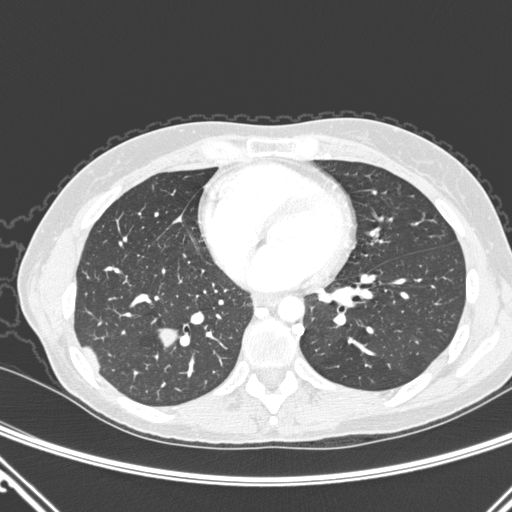
One axial slice (109 of 290, counting up from the lowest) of a chest CT acquired at 120 kVp with the D kernel; the image is 339 mm wide and the slice is 1.00 mm thick.
Pulmonary nodule at left=156, top=328, right=178, bottom=348 (box = the union of the readers' outlines on this slice), outlined by all four readers; longest diameter on this slice 14.6 mm on average over the four outlines (13.0–17.3 mm). The readers' prevailing ratings and who disagreed, for the whole nodule: texture 5/5 (solid) from all four readers; margin split among the readers: 4/5 (two), 5/5 (circumscribed) (two); sphericity 4/5 by two of four readers; the rest gave 2/5 (one), 5/5 (round) (one); calcification absent from all four readers; internal structure soft tissue from all four readers; subtlety 5/5, all four readers agreeing; malignancy likelihood 5/5 by two of four readers; the rest gave 3/5 (one), 4/5 (one). Scale key (1–5): texture non-solid→solid, margin indistinct→circumscribed, sphericity linear→round, subtlety extremely subtle→obvious, malignancy likelihood highly unlikely→highly suspicious of cancer. Box edges are in pixels from the top-left corner of the image.